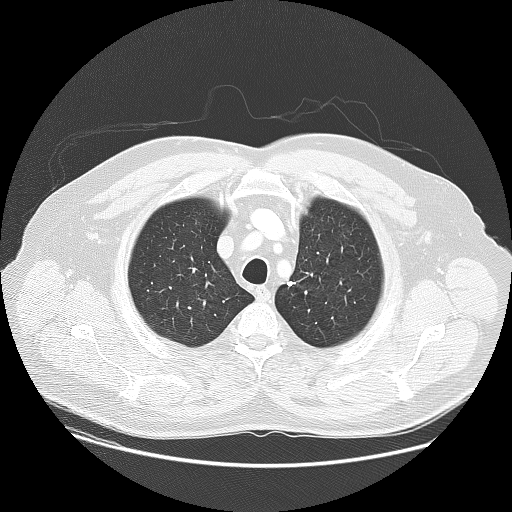
Chest CT, axial plane, 120 kVp, kernel LUNG. Slice 112/133 from the bottom of the scan; thickness 2.50 mm; image width 420 mm.
Pulmonary nodule outlined by all four readers; box left=286, top=280, right=296, bottom=287 (the union of the readers' outlines on this slice); the four outlines give a longest diameter on this slice between 6.0 and 8.6 mm. Ratings across the readers, for the whole nodule: texture 5/5 (solid), all four readers agreeing; margin from 4/5 to 5/5 (circumscribed) across the four readers; sphericity from 2/5 to 5/5 (round) across the four readers; calcification solid calcification from all four readers; internal structure soft tissue from all four readers; subtlety from 3/5 to 5/5 across the four readers; malignancy likelihood 1/5, all four readers agreeing. Scale key (1–5): texture non-solid→solid, margin indistinct→circumscribed, sphericity linear→round, subtlety extremely subtle→obvious, malignancy likelihood highly unlikely→highly suspicious of cancer. Box edges are in pixels from the top-left corner of the image.